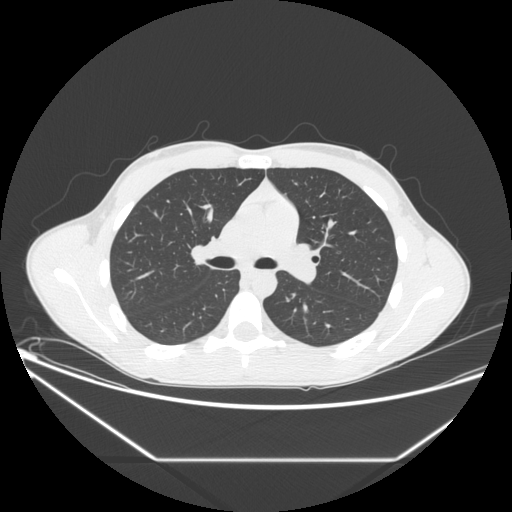
Axial slice 137 of 256 of a chest CT (slice 1 is the lowest), reconstructed with the STANDARD kernel at 120 kVp; 1.25 mm slice thickness and 400 mm image width.
No nodule of 3 mm or larger was outlined by any of the four readers on this slice.